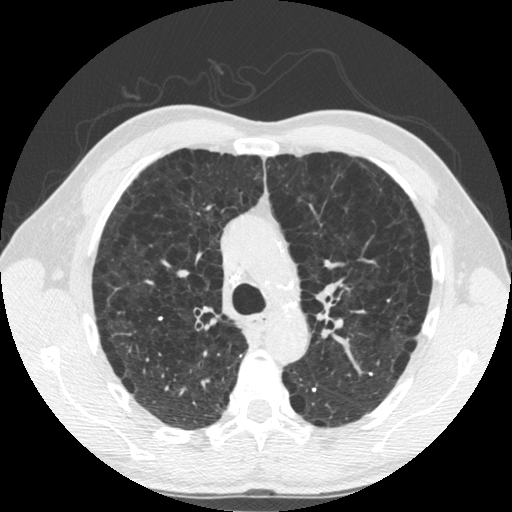
One axial slice (364 of 535, counting up from the lowest) of a chest CT acquired at 120 kVp with the STANDARD kernel; the image is 340 mm wide and the slice is 1.25 mm thick.
The readers outlined no nodule of 3 mm or more on this slice.